One axial slice (34 of 111, counting up from the lowest) of a chest CT acquired at 135 kVp with the FC01 kernel; the image is 366 mm wide and the slice is 3.00 mm thick.
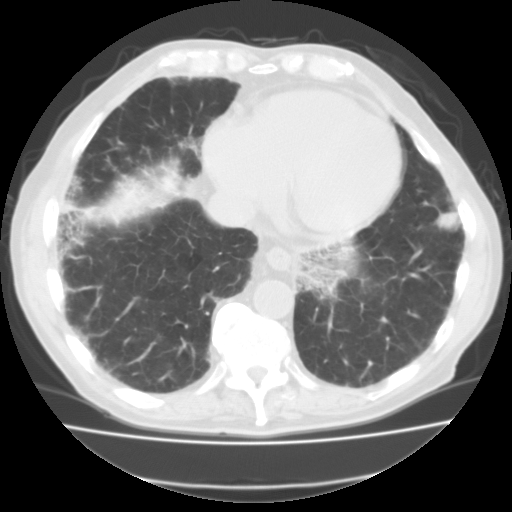
Pulmonary nodule outlined by all four readers; box left=433, top=205, right=461, bottom=231 (the union of the readers' outlines on this slice); longest diameter on this slice 18.8 mm on average over the four outlines (16.4–20.1 mm). Ratings, by the readers' most common answer with dissent counted, for the whole nodule: texture 5/5 (solid), all four readers agreeing; most readers (three of four) put margin at 5/5 (circumscribed), others 4/5 (one); sphericity 3/5 (ovoid) by two of four readers; the rest gave 4/5 (one), 5/5 (round) (one); calcification absent, all four readers agreeing; internal structure soft tissue, all four readers agreeing; subtlety 5/5, all four readers agreeing; malignancy likelihood split among the readers: 2/5 (one), 3/5 (one), 4/5 (one), 5/5 (one). Scale key (1–5): texture non-solid→solid, margin indistinct→circumscribed, sphericity linear→round, subtlety extremely subtle→obvious, malignancy likelihood highly unlikely→highly suspicious of cancer. Box edges are in pixels from the top-left corner of the image.